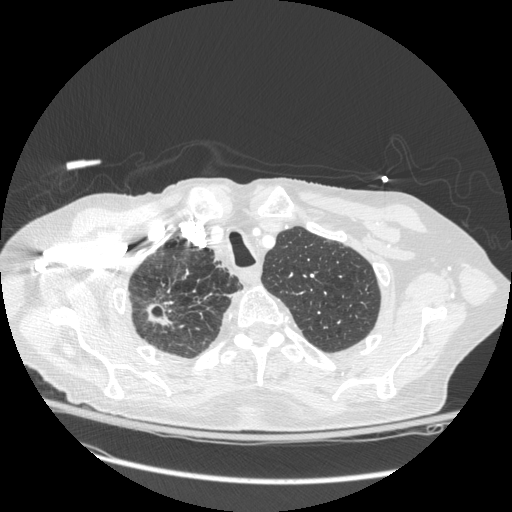
Axial chest CT slice 230 of 272 (counted from the lowest slice); 1.25 mm thick, image width 380 mm. Pulmonary nodule outlined by all four readers, three of them on this slice; box left=147, top=303, right=172, bottom=326 (the union of the readers' outlines on this slice); median longest diameter on this slice 18.4 mm (readers' outlines 14.3–22.9 mm). Ratings, median across the readers with their spread, for the whole nodule: texture 5/5 (solid), all four readers agreeing; margin 3/5 at the median of four readers, spread 3/5 to 5/5 (circumscribed); sphericity 3/5 (ovoid) at the median of four readers, spread 3/5 (ovoid) to 4/5; calcification absent, all four readers agreeing; internal structure soft tissue, all four readers agreeing; subtlety 5/5, all four readers agreeing; median malignancy likelihood 5/5 (readers ranged 4–5). Scale key (1–5): texture non-solid→solid, margin indistinct→circumscribed, sphericity linear→round, subtlety extremely subtle→obvious, malignancy likelihood highly unlikely→highly suspicious of cancer. Box edges are in pixels from the top-left corner of the image.
Scan settings: 120 kVp, STANDARD reconstruction kernel.